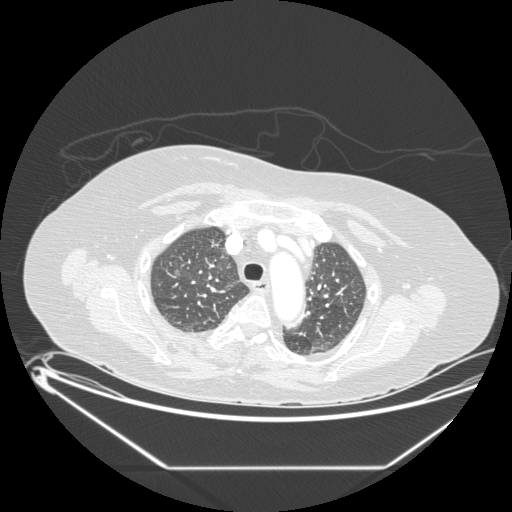
Chest CT, axial plane, 120 kVp, kernel STANDARD. Slice 158/197 from the bottom of the scan; thickness 1.25 mm; image width 440 mm.
Two pulmonary nodules on this slice, listed from the image's left to its right. (1) Pulmonary nodule at left=173, top=269, right=180, bottom=276 (box = the union of the readers' outlines on this slice), outlined by all four readers, two of them on this slice; median longest diameter on this slice 6.8 mm (readers' outlines 6.7–6.9 mm). Ratings, median across the readers with their spread, for the whole nodule: texture 5/5 (solid) at the median of four readers, spread 3/5 (part-solid) to 5/5 (solid); margin 4.5/5 at the median of four readers, spread 2/5 to 5/5 (circumscribed); median sphericity 4.5/5 (readers ranged 4/5 to 5/5 (round)); calcification absent, all four readers agreeing; internal structure: soft tissue (three), air (one); median subtlety 4/5 (readers ranged 3–5); median malignancy likelihood 3/5 (readers ranged 2–4). (2) Pulmonary nodule outlined by all four readers, one of them on this slice; box left=195, top=321, right=200, bottom=324 (the one reader's outline on this slice); longest diameter on this slice 4.6 mm. Ratings across the readers, for the whole nodule: texture from 4/5 to 5/5 (solid) across the four readers; margin from 3/5 to 5/5 (circumscribed) across the four readers; sphericity from 3/5 (ovoid) to 5/5 (round) across the four readers; calcification absent, all four readers agreeing; internal structure soft tissue from all four readers; subtlety rated between 3 and 5 out of 5 by the four readers; malignancy likelihood from 2/5 to 4/5 across the four readers. Scale key (1–5): texture non-solid→solid, margin indistinct→circumscribed, sphericity linear→round, subtlety extremely subtle→obvious, malignancy likelihood highly unlikely→highly suspicious of cancer. Box edges are in pixels from the top-left corner of the image.